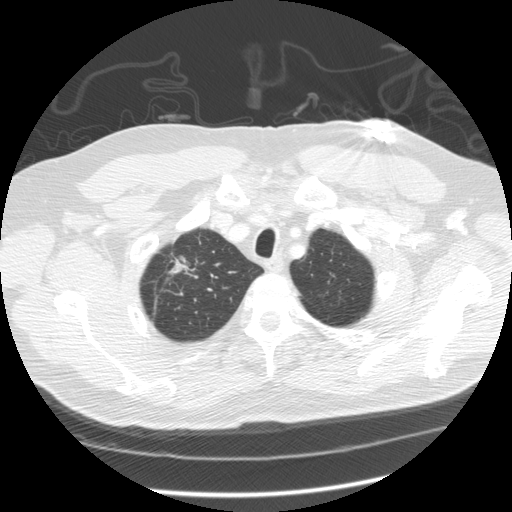
Axial slice 267 of 305 of a chest CT (slice 1 is the lowest), reconstructed with the STANDARD kernel at 120 kVp; 1.25 mm slice thickness and 375 mm image width.
Pulmonary nodule outlined by three of the four readers; box left=166, top=256, right=190, bottom=280 (the union of the readers' outlines on this slice); longest diameter on this slice 15.9 mm on average over the three outlines (11.6–20.0 mm). The readers' prevailing ratings and who disagreed, for the whole nodule: texture split among the readers: 3/5 (part-solid) (one), 4/5 (one), 5/5 (solid) (one); margin split among the readers: 1/5 (indistinct) (one), 3/5 (one), 4/5 (one); sphericity 3/5 (ovoid) by two of three readers; the rest gave 2/5 (one); calcification absent, all three readers agreeing; internal structure soft tissue, all three readers agreeing; subtlety 5/5 from all three readers; malignancy likelihood 5/5, all three readers agreeing. Scale key (1–5): texture non-solid→solid, margin indistinct→circumscribed, sphericity linear→round, subtlety extremely subtle→obvious, malignancy likelihood highly unlikely→highly suspicious of cancer. Box edges are in pixels from the top-left corner of the image.